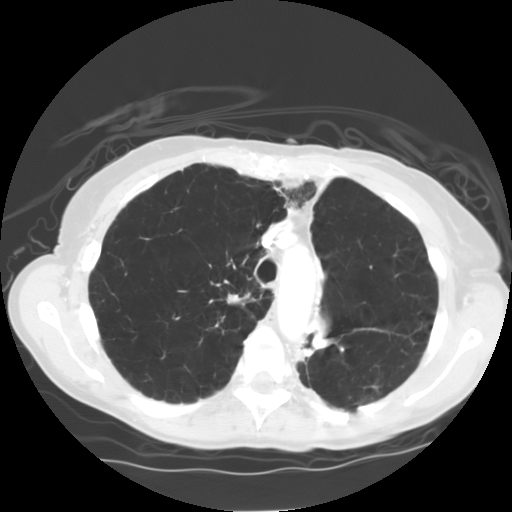
One axial slice (122 of 154, counting up from the lowest) of a chest CT acquired at 120 kVp with the STANDARD kernel; the image is 340 mm wide and the slice is 2.50 mm thick.
Pulmonary nodule, outlined by one of the four readers. Box on this slice left=227, top=294, right=238, bottom=303, that reader's outline on this slice; longest diameter on this slice 8.5 mm. That reader's ratings, for the whole nodule: texture 5/5 (solid); margin 4/5; sphericity 4/5; calcification absent; internal structure soft tissue; subtlety 3/5; malignancy likelihood 3/5. Scale key (1–5): texture non-solid→solid, margin indistinct→circumscribed, sphericity linear→round, subtlety extremely subtle→obvious, malignancy likelihood highly unlikely→highly suspicious of cancer. Box edges are in pixels from the top-left corner of the image.